Chest CT, axial plane, 120 kVp, kernel STANDARD. Slice 363/445 from the bottom of the scan; thickness 1.25 mm; image width 330 mm.
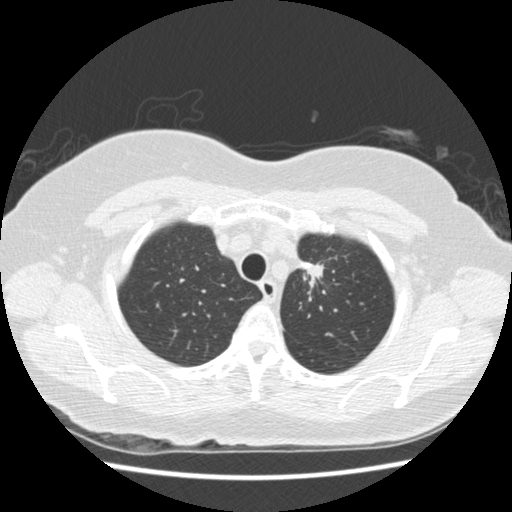
Pulmonary nodule at left=300, top=262, right=323, bottom=287 (box = that reader's outline on this slice), outlined by one of the four readers; longest diameter on this slice 17.9 mm. That reader's ratings, for the whole nodule: texture 5/5 (solid); margin 2/5; sphericity 2/5; calcification absent; internal structure soft tissue; subtlety 5/5; malignancy likelihood 4/5. Scale key (1–5): texture non-solid→solid, margin indistinct→circumscribed, sphericity linear→round, subtlety extremely subtle→obvious, malignancy likelihood highly unlikely→highly suspicious of cancer. Box edges are in pixels from the top-left corner of the image.